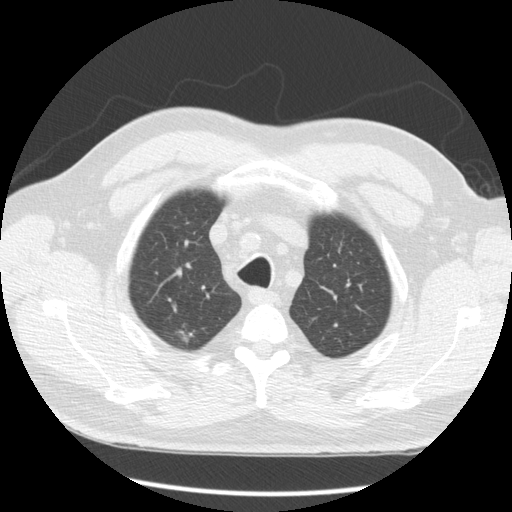
Chest CT, axial plane, 120 kVp, kernel STANDARD. Slice 142/163 from the bottom of the scan; thickness 2.50 mm; image width 360 mm.
Pulmonary nodule outlined by all four readers, two of them on this slice; box left=178, top=330, right=190, bottom=343 (the union of the readers' outlines on this slice); the two outlines give a longest diameter on this slice between 8.5 and 11.1 mm. The readers' ratings, as ranges where they differ, for the whole nodule: texture from 4/5 to 5/5 (solid) across the four readers; margin from 2/5 to 4/5 across the four readers; sphericity from 3/5 (ovoid) to 4/5 across the four readers; calcification absent, all four readers agreeing; internal structure soft tissue, all four readers agreeing; subtlety from 4/5 to 5/5 across the four readers; malignancy likelihood from 3/5 to 4/5 across the four readers. Scale key (1–5): texture non-solid→solid, margin indistinct→circumscribed, sphericity linear→round, subtlety extremely subtle→obvious, malignancy likelihood highly unlikely→highly suspicious of cancer. Box edges are in pixels from the top-left corner of the image.